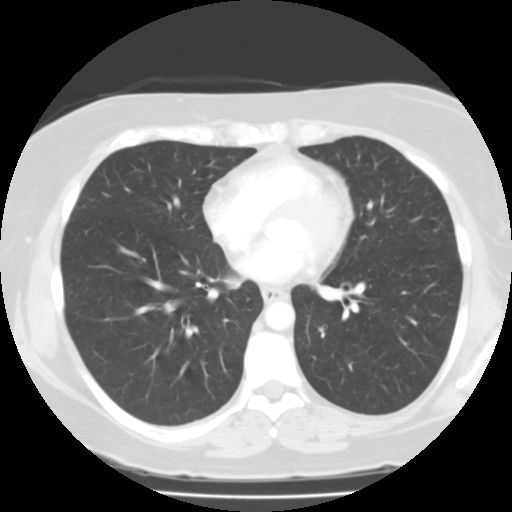
This is axial slice 54 of 112 (slice 1 is the lowest) of a chest CT; the image is 337 mm wide and the slice is 3.00 mm thick. Pulmonary nodule outlined by one of the four readers; box left=319, top=327, right=324, bottom=337 (that reader's outline on this slice); longest diameter on this slice 6.8 mm. That reader's ratings, for the whole nodule: texture 1/5 (non-solid); margin 1/5 (indistinct); sphericity 4/5; calcification absent; internal structure fluid; subtlety 3/5; malignancy likelihood 3/5. Scale key (1–5): texture non-solid→solid, margin indistinct→circumscribed, sphericity linear→round, subtlety extremely subtle→obvious, malignancy likelihood highly unlikely→highly suspicious of cancer. Box edges are in pixels from the top-left corner of the image.
Scan settings: 135 kVp, FC01 reconstruction kernel.